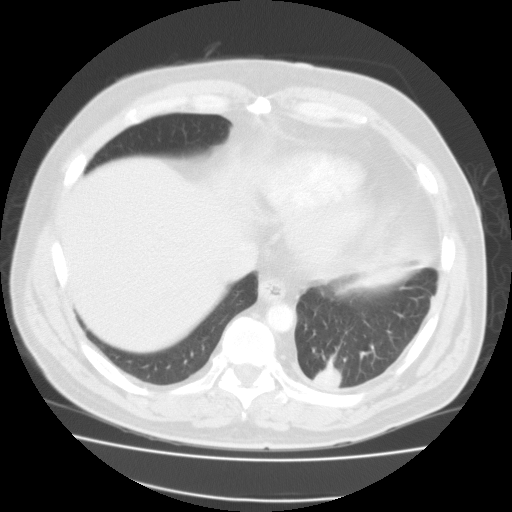
Axial chest CT slice 42 of 115 (counted from the lowest slice); tube voltage 135 kVp, convolution kernel FC01; slices 3.00 mm thick, image width 400 mm.
Pulmonary nodule, outlined by all four readers. Box on this slice left=311, top=355, right=342, bottom=389, the union of the readers' outlines on this slice; the four outlines give a longest diameter on this slice between 22.0 and 27.1 mm. The readers' ratings, as ranges where they differ, for the whole nodule: texture from 4/5 to 5/5 (solid) across the four readers; margin from 2/5 to 4/5 across the four readers; sphericity from 2/5 to 4/5 across the four readers; calcification split among the readers: non-central calcification (two), absent (two); internal structure soft tissue from all four readers; subtlety 5/5, all four readers agreeing; malignancy likelihood rated between 2 and 5 out of 5 by the four readers. Scale key (1–5): texture non-solid→solid, margin indistinct→circumscribed, sphericity linear→round, subtlety extremely subtle→obvious, malignancy likelihood highly unlikely→highly suspicious of cancer. Box edges are in pixels from the top-left corner of the image.